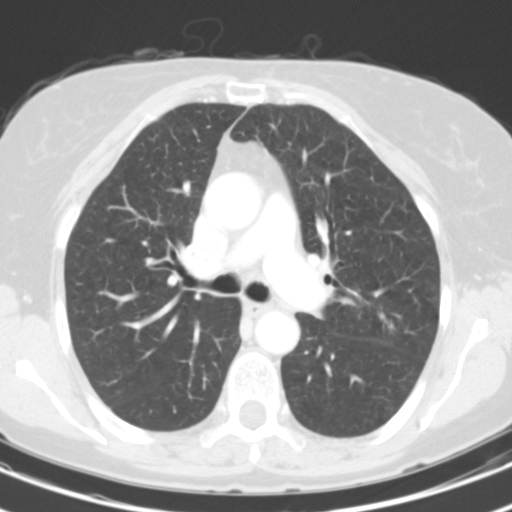
Axial chest CT slice 77 of 115 (counted from the lowest slice); 3.00 mm thick, image width 298 mm. Pulmonary nodule at left=377, top=310, right=397, bottom=331 (box = the union of the readers' outlines on this slice), outlined by all four readers, three of them on this slice; longest diameter on this slice 7.1–15.4 mm across the three outlines. Ratings across the readers, for the whole nodule: texture from 3/5 (part-solid) to 5/5 (solid) across the four readers; margin from 2/5 to 3/5 across the four readers; sphericity from 2/5 to 3/5 (ovoid) across the four readers; calcification absent, all four readers agreeing; internal structure soft tissue, all four readers agreeing; subtlety from 4/5 to 5/5 across the four readers; malignancy likelihood from 3/5 to 5/5 across the four readers. Scale key (1–5): texture non-solid→solid, margin indistinct→circumscribed, sphericity linear→round, subtlety extremely subtle→obvious, malignancy likelihood highly unlikely→highly suspicious of cancer. Box edges are in pixels from the top-left corner of the image.
Tube voltage 130 kVp; convolution kernel B31s.